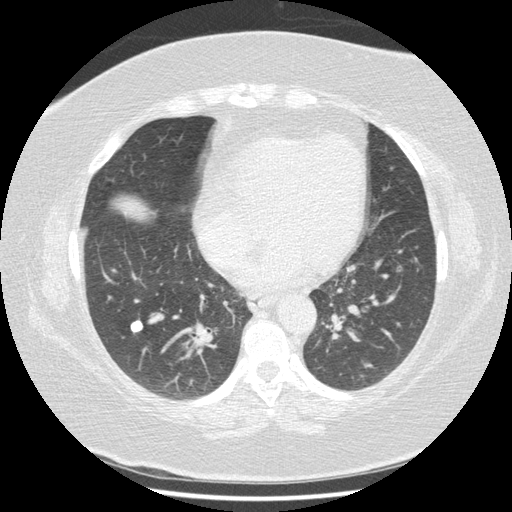
Chest CT, axial plane, 120 kVp, kernel STANDARD. Slice 178/417 from the bottom of the scan; thickness 1.25 mm; image width 360 mm.
Pulmonary nodule, outlined by all four readers. Box on this slice left=130, top=320, right=143, bottom=333, the union of the readers' outlines on this slice; median longest diameter on this slice 9.8 mm (readers' outlines 9.4–9.8 mm). Ratings, median across the readers with their spread, for the whole nodule: texture 5/5 (solid) from all four readers; margin 5/5 (circumscribed), all four readers agreeing; median sphericity 4/5 (readers ranged 3/5 (ovoid) to 4/5); calcification: solid calcification (three), absent (one); internal structure soft tissue, all four readers agreeing; subtlety 5/5 from all four readers; malignancy likelihood 1/5 from all four readers. Scale key (1–5): texture non-solid→solid, margin indistinct→circumscribed, sphericity linear→round, subtlety extremely subtle→obvious, malignancy likelihood highly unlikely→highly suspicious of cancer. Box edges are in pixels from the top-left corner of the image.